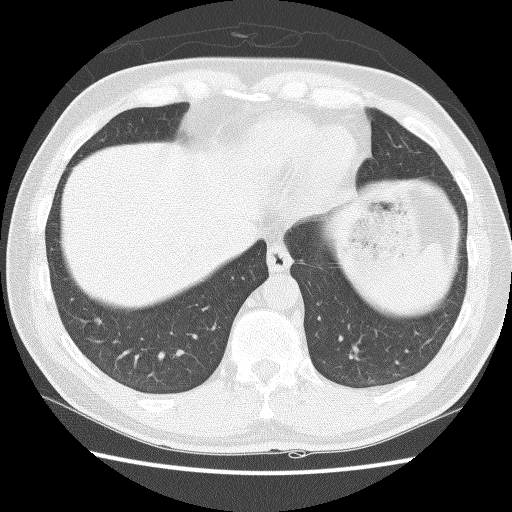
Axial slice 36 of 127 of a chest CT (slice 1 is the lowest), reconstructed with the BONE kernel at 140 kVp; 2.50 mm slice thickness and 340 mm image width.
Pulmonary nodule at left=93, top=318, right=102, bottom=325 (box = the union of the readers' outlines on this slice), outlined by all four readers; the four outlines give a longest diameter on this slice between 4.3 and 6.3 mm. The readers' ratings, as ranges where they differ, for the whole nodule: texture from 3/5 (part-solid) to 5/5 (solid) across the four readers; margin from 3/5 to 5/5 (circumscribed) across the four readers; sphericity from 3/5 (ovoid) to 4/5 across the four readers; calcification absent from all four readers; internal structure soft tissue from all four readers; subtlety rated between 2 and 5 out of 5 by the four readers; malignancy likelihood 3/5, all four readers agreeing. Scale key (1–5): texture non-solid→solid, margin indistinct→circumscribed, sphericity linear→round, subtlety extremely subtle→obvious, malignancy likelihood highly unlikely→highly suspicious of cancer. Box edges are in pixels from the top-left corner of the image.